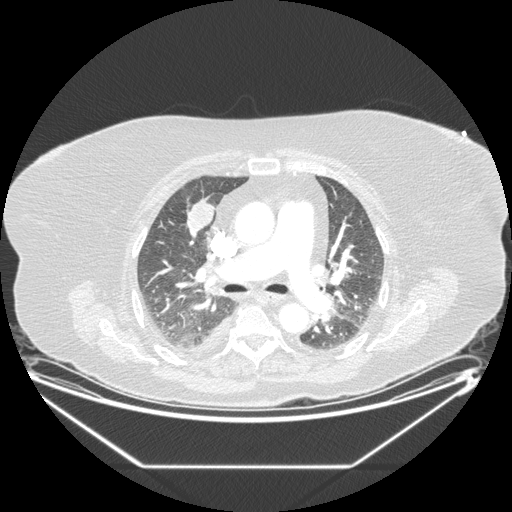
Axial chest CT slice 118 of 206 (counted from the lowest slice); tube voltage 120 kVp, convolution kernel STANDARD; slices 1.25 mm thick, image width 460 mm.
Pulmonary nodule outlined by three of the four readers; box left=187, top=198, right=215, bottom=238 (the union of the readers' outlines on this slice); longest diameter on this slice 33.7 mm on average over the three outlines (27.2–37.0 mm). Ratings, by the readers' most common answer with dissent counted, for the whole nodule: most readers (two of three) put texture at 5/5 (solid), others 1/5 (non-solid) (one); margin 4/5, all three readers agreeing; most readers (two of three) put sphericity at 3/5 (ovoid), others 2/5 (one); calcification absent, all three readers agreeing; internal structure soft tissue, all three readers agreeing; subtlety 5/5 by two of three readers; the rest gave 4/5 (one); malignancy likelihood 5/5 by two of three readers; the rest gave 3/5 (one). Scale key (1–5): texture non-solid→solid, margin indistinct→circumscribed, sphericity linear→round, subtlety extremely subtle→obvious, malignancy likelihood highly unlikely→highly suspicious of cancer. Box edges are in pixels from the top-left corner of the image.